Axial slice 189 of 280 of a chest CT (slice 1 is the lowest), reconstructed with the B kernel at 120 kVp; 2.00 mm slice thickness and 293 mm image width.
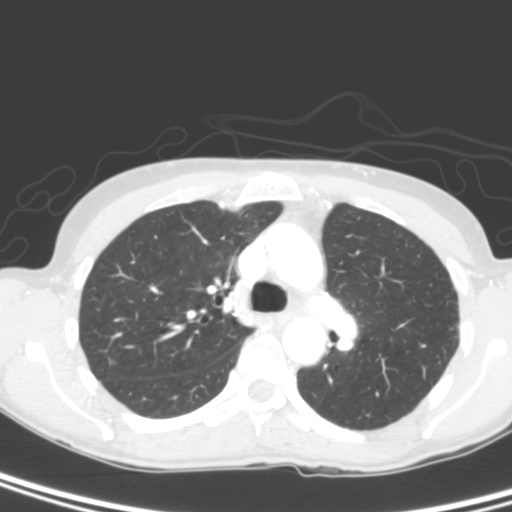
Pulmonary nodule outlined by all four readers, three of them on this slice; box left=108, top=358, right=118, bottom=366 (the union of the readers' outlines on this slice); median longest diameter on this slice 5.9 mm (readers' outlines 2.6–6.5 mm). Median ratings and the readers' spread, for the whole nodule: texture 5/5 (solid) at the median of four readers, spread 4/5 to 5/5 (solid); margin 4/5 at the median of four readers, spread 4/5 to 5/5 (circumscribed); sphericity 3/5 (ovoid) at the median of four readers, spread 3/5 (ovoid) to 5/5 (round); calcification absent, all four readers agreeing; internal structure soft tissue from all four readers; subtlety 4.5/5 at the median of four readers, spread 2–5; median malignancy likelihood 2.5/5 (readers ranged 2–4). Scale key (1–5): texture non-solid→solid, margin indistinct→circumscribed, sphericity linear→round, subtlety extremely subtle→obvious, malignancy likelihood highly unlikely→highly suspicious of cancer. Box edges are in pixels from the top-left corner of the image.